Axial slice 99 of 154 of a chest CT (slice 1 is the lowest), reconstructed with the STANDARD kernel at 120 kVp; 2.50 mm slice thickness and 330 mm image width.
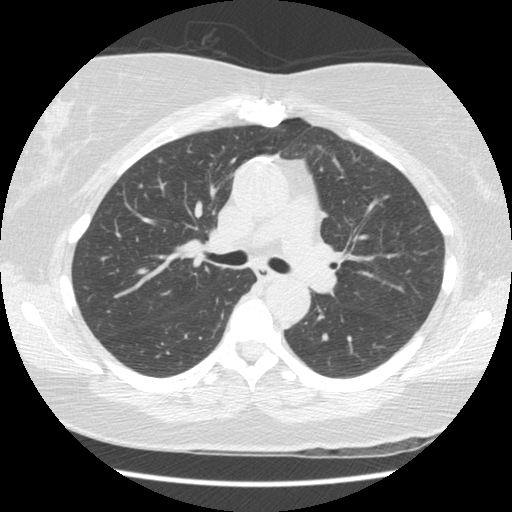
None of the four readers outlined a nodule of 3 mm or more on this slice.